One axial slice (370 of 590, counting up from the lowest) of a chest CT acquired at 120 kVp with the B kernel; the image is 321 mm wide and the slice is 0.90 mm thick.
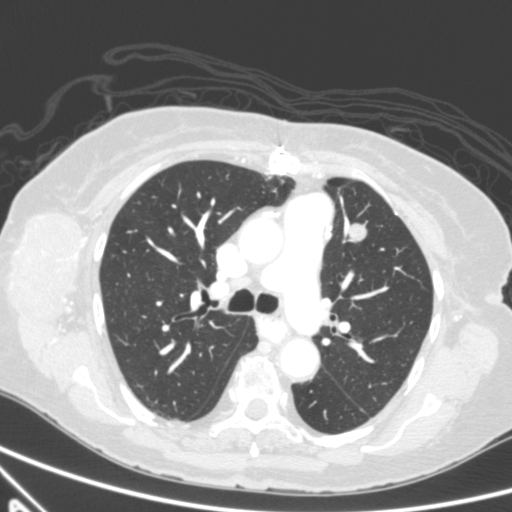
Pulmonary nodule outlined by all four readers; box left=348, top=223, right=367, bottom=243 (the union of the readers' outlines on this slice); the four outlines give a longest diameter on this slice between 12.5 and 15.1 mm. The readers' ratings, as ranges where they differ, for the whole nodule: texture 5/5 (solid) from all four readers; margin from 3/5 to 5/5 (circumscribed) across the four readers; sphericity from 3/5 (ovoid) to 4/5 across the four readers; calcification absent from all four readers; internal structure soft tissue from all four readers; subtlety rated between 4 and 5 out of 5 by the four readers; malignancy likelihood 3–5/5 (the readers disagree). Scale key (1–5): texture non-solid→solid, margin indistinct→circumscribed, sphericity linear→round, subtlety extremely subtle→obvious, malignancy likelihood highly unlikely→highly suspicious of cancer. Box edges are in pixels from the top-left corner of the image.